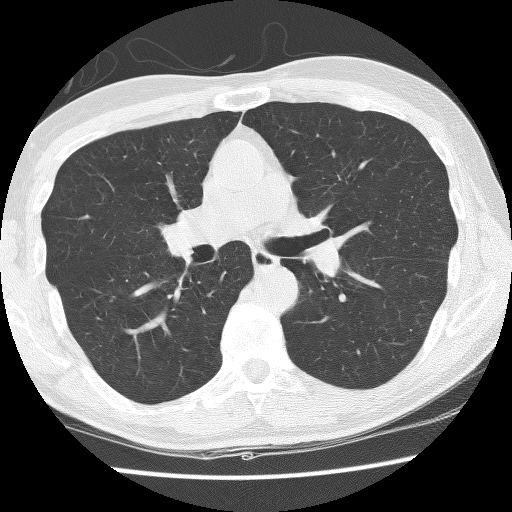
Slice 88/144 of a chest CT, counting up from the lowest; image width 316 mm, slice thickness 2.50 mm. Pulmonary nodule at left=109, top=299, right=113, bottom=302 (box = the union of the readers' outlines on this slice), outlined by two of the four readers; longest diameter on this slice 2.0 mm on average over the two outlines (0.9–3.1 mm). Ratings, by the readers' most common answer with dissent counted, for the whole nodule: texture split among the readers: 2/5 (one), 5/5 (solid) (one); margin 3/5, both readers agreeing; sphericity 2/5 from both readers; calcification absent, both readers agreeing; internal structure soft tissue from both readers; subtlety split among the readers: 1/5 (one), 2/5 (one); malignancy likelihood split among the readers: 1/5 (one), 3/5 (one). Scale key (1–5): texture non-solid→solid, margin indistinct→circumscribed, sphericity linear→round, subtlety extremely subtle→obvious, malignancy likelihood highly unlikely→highly suspicious of cancer. Box edges are in pixels from the top-left corner of the image.
Acquired at 140 kVp and reconstructed with the BONE kernel.